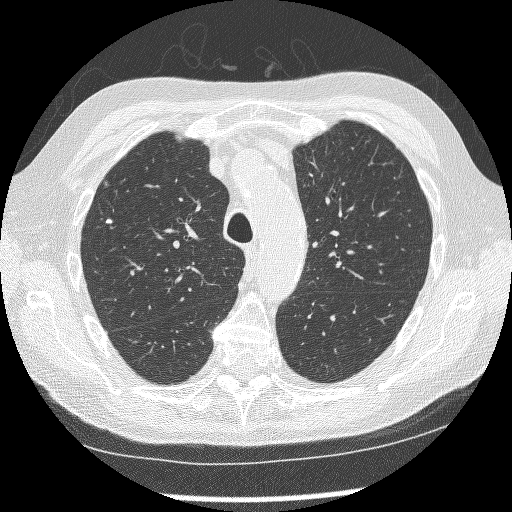
This is axial slice 201 of 250 (slice 1 is the lowest) of a chest CT; the image is 335 mm wide and the slice is 1.25 mm thick. Pulmonary nodule, outlined by all four readers. Box on this slice left=105, top=218, right=113, bottom=224, the union of the readers' outlines on this slice; longest diameter on this slice 4.7 mm on average over the four outlines (4.0–5.4 mm). Ratings, by the readers' most common answer with dissent counted, for the whole nodule: texture 5/5 (solid) from all four readers; margin 5/5 (circumscribed) from all four readers; sphericity 3/5 (ovoid) by three of four readers; the rest gave 4/5 (one); calcification solid calcification, all four readers agreeing; internal structure soft tissue, all four readers agreeing; subtlety split among the readers: 2/5 (one), 3/5 (one), 4/5 (one), 5/5 (one); malignancy likelihood 1/5, all four readers agreeing. Scale key (1–5): texture non-solid→solid, margin indistinct→circumscribed, sphericity linear→round, subtlety extremely subtle→obvious, malignancy likelihood highly unlikely→highly suspicious of cancer. Box edges are in pixels from the top-left corner of the image.
Scan settings: 120 kVp, BONE reconstruction kernel.